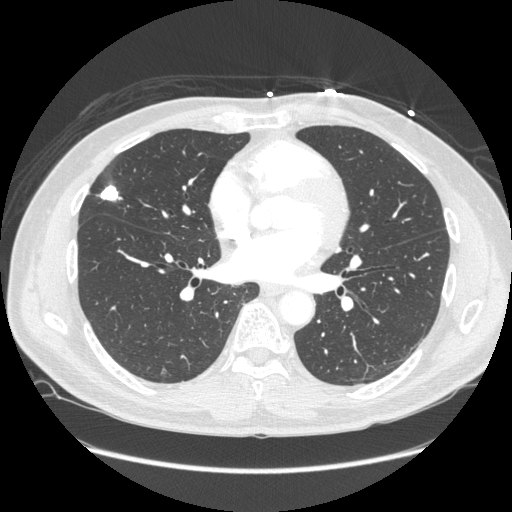
Axial slice 111 of 261 of a chest CT (slice 1 is the lowest), reconstructed with the STANDARD kernel at 120 kVp; 1.25 mm slice thickness and 400 mm image width.
Pulmonary nodule, outlined by all four readers. Box on this slice left=98, top=184, right=123, bottom=202, the union of the readers' outlines on this slice; median longest diameter on this slice 16.1 mm (readers' outlines 15.6–18.4 mm). Ratings, median across the readers with their spread, for the whole nodule: texture 5/5 (solid), all four readers agreeing; median margin 5/5 (circumscribed) (readers ranged 4/5 to 5/5 (circumscribed)); sphericity 3.5/5 at the median of four readers, spread 3/5 (ovoid) to 5/5 (round); calcification: solid calcification (three), absent (one); internal structure soft tissue from all four readers; subtlety 5/5, all four readers agreeing; median malignancy likelihood 1/5 (readers ranged 1–4). Scale key (1–5): texture non-solid→solid, margin indistinct→circumscribed, sphericity linear→round, subtlety extremely subtle→obvious, malignancy likelihood highly unlikely→highly suspicious of cancer. Box edges are in pixels from the top-left corner of the image.